Axial chest CT slice 71 of 300 (counted from the lowest slice); tube voltage 120 kVp, convolution kernel B45f; slices 1.00 mm thick, image width 310 mm.
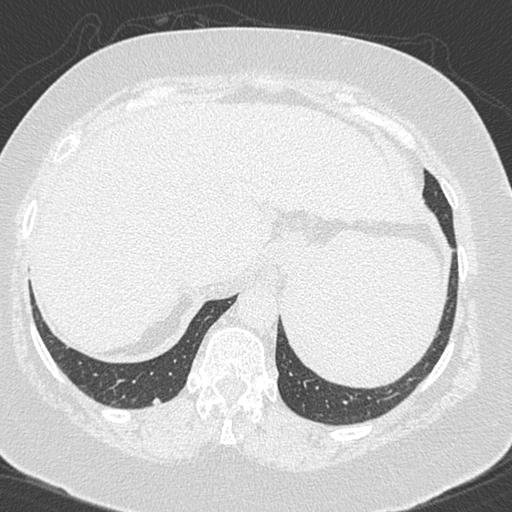
Pulmonary nodule at left=152, top=398, right=161, bottom=405 (box = the union of the readers' outlines on this slice), outlined by two of the four readers; longest diameter on this slice 5.7 mm on average over the two outlines (5.7 mm). Ratings, by the readers' most common answer with dissent counted, for the whole nodule: texture 5/5 (solid) from both readers; margin 4/5 from both readers; sphericity 4/5, both readers agreeing; calcification absent, both readers agreeing; internal structure soft tissue from both readers; subtlety split among the readers: 1/5 (one), 2/5 (one); malignancy likelihood 3/5 from both readers. Scale key (1–5): texture non-solid→solid, margin indistinct→circumscribed, sphericity linear→round, subtlety extremely subtle→obvious, malignancy likelihood highly unlikely→highly suspicious of cancer. Box edges are in pixels from the top-left corner of the image.